Chest CT, axial plane, 120 kVp, kernel D. Slice 100/290 from the bottom of the scan; thickness 1.00 mm; image width 339 mm.
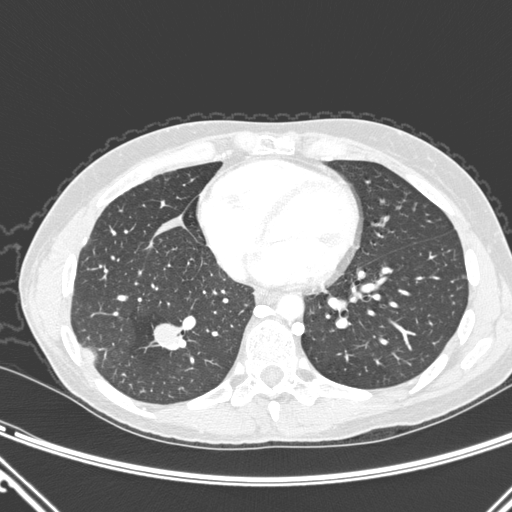
Pulmonary nodule, outlined by all four readers. Box on this slice left=154, top=321, right=185, bottom=351, the union of the readers' outlines on this slice; longest diameter on this slice 20.8 mm on average over the four outlines (19.1–21.4 mm). Ratings, by the readers' most common answer with dissent counted, for the whole nodule: texture 5/5 (solid), all four readers agreeing; margin split among the readers: 4/5 (two), 5/5 (circumscribed) (two); sphericity 4/5 by two of four readers; the rest gave 2/5 (one), 5/5 (round) (one); calcification absent from all four readers; internal structure soft tissue, all four readers agreeing; subtlety 5/5 from all four readers; malignancy likelihood 5/5 by two of four readers; the rest gave 3/5 (one), 4/5 (one). Scale key (1–5): texture non-solid→solid, margin indistinct→circumscribed, sphericity linear→round, subtlety extremely subtle→obvious, malignancy likelihood highly unlikely→highly suspicious of cancer. Box edges are in pixels from the top-left corner of the image.